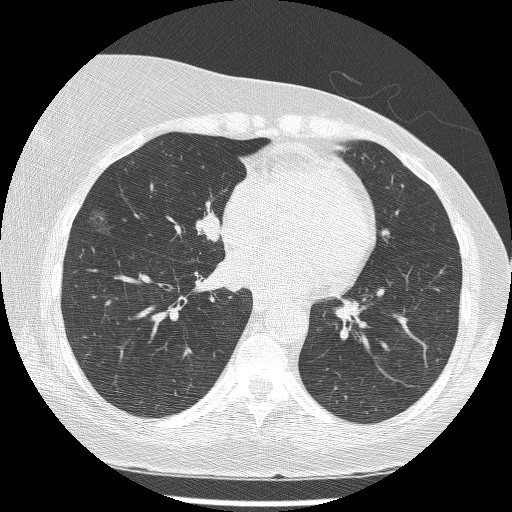
This is axial slice 78 of 209 (slice 1 is the lowest) of a chest CT; the image is 316 mm wide and the slice is 1.25 mm thick. Two pulmonary nodules are outlined on this slice; from the image's left to its right: (1) Pulmonary nodule at left=87, top=206, right=114, bottom=236 (box = the union of the readers' outlines on this slice), outlined by three of the four readers; median longest diameter on this slice 19.1 mm (readers' outlines 17.4–19.2 mm). Ratings, median across the readers with their spread, for the whole nodule: texture 1/5 (non-solid), all three readers agreeing; margin 1/5 (indistinct), all three readers agreeing; median sphericity 4/5 (readers ranged 3/5 (ovoid) to 4/5); calcification absent, all three readers agreeing; internal structure soft tissue, all three readers agreeing; subtlety 2/5 at the median of three readers, spread 1–3; median malignancy likelihood 4/5 (readers ranged 3–5). (2) Pulmonary nodule outlined by three of the four readers; box left=195, top=210, right=221, bottom=243 (the union of the readers' outlines on this slice); the three outlines give a longest diameter on this slice between 18.0 and 19.3 mm. Ratings across the readers, for the whole nodule: texture 5/5 (solid), all three readers agreeing; margin from 4/5 to 5/5 (circumscribed) across the three readers; sphericity from 3/5 (ovoid) to 4/5 across the three readers; calcification absent, all three readers agreeing; internal structure soft tissue, all three readers agreeing; subtlety 5/5, all three readers agreeing; malignancy likelihood 5/5, all three readers agreeing. Scale key (1–5): texture non-solid→solid, margin indistinct→circumscribed, sphericity linear→round, subtlety extremely subtle→obvious, malignancy likelihood highly unlikely→highly suspicious of cancer. Box edges are in pixels from the top-left corner of the image.
Tube voltage 120 kVp; convolution kernel BONE.